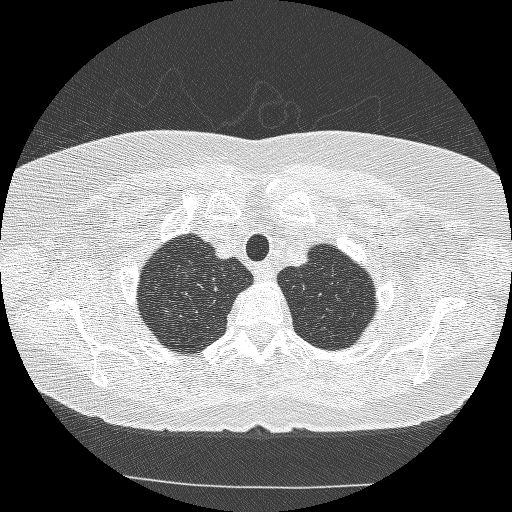
Axial slice 234 of 253 of a chest CT (slice 1 is the lowest), reconstructed with the BONE kernel at 120 kVp; 1.25 mm slice thickness and 320 mm image width.
Pulmonary nodule at left=163, top=308, right=169, bottom=312 (box = the one reader's outline on this slice), outlined by all four readers, one of them on this slice; longest diameter on this slice 4.0 mm. Median ratings and the readers' spread, for the whole nodule: texture 1/5 (non-solid) at the median of four readers, spread 1/5 (non-solid) to 3/5 (part-solid); margin 3/5 at the median of four readers, spread 2/5 to 4/5; sphericity 3.5/5 at the median of four readers, spread 2/5 to 4/5; calcification absent, all four readers agreeing; internal structure soft tissue, all four readers agreeing; subtlety 4/5 at the median of four readers, spread 3–5; median malignancy likelihood 4/5 (readers ranged 3–5). Scale key (1–5): texture non-solid→solid, margin indistinct→circumscribed, sphericity linear→round, subtlety extremely subtle→obvious, malignancy likelihood highly unlikely→highly suspicious of cancer. Box edges are in pixels from the top-left corner of the image.